Axial slice 201 of 256 of a chest CT (slice 1 is the lowest), reconstructed with the BONE kernel at 120 kVp; 1.25 mm slice thickness and 360 mm image width.
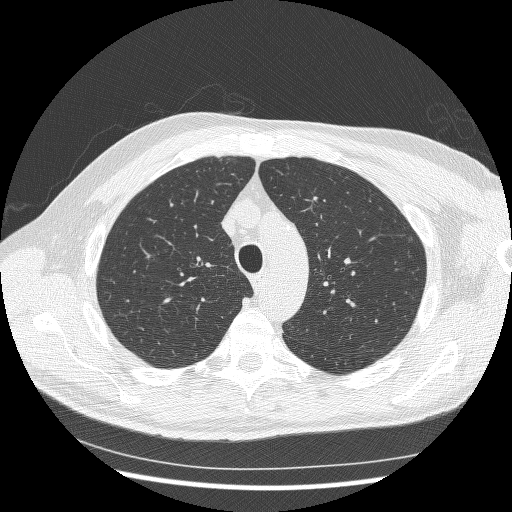
Pulmonary nodule outlined by one of the four readers; box left=409, top=236, right=412, bottom=242 (that reader's outline on this slice); longest diameter on this slice 4.7 mm. Ratings by that reader, for the whole nodule: texture 5/5 (solid); margin 5/5 (circumscribed); sphericity 2/5; calcification absent; internal structure soft tissue; subtlety 3/5; malignancy likelihood 2/5. Scale key (1–5): texture non-solid→solid, margin indistinct→circumscribed, sphericity linear→round, subtlety extremely subtle→obvious, malignancy likelihood highly unlikely→highly suspicious of cancer. Box edges are in pixels from the top-left corner of the image.